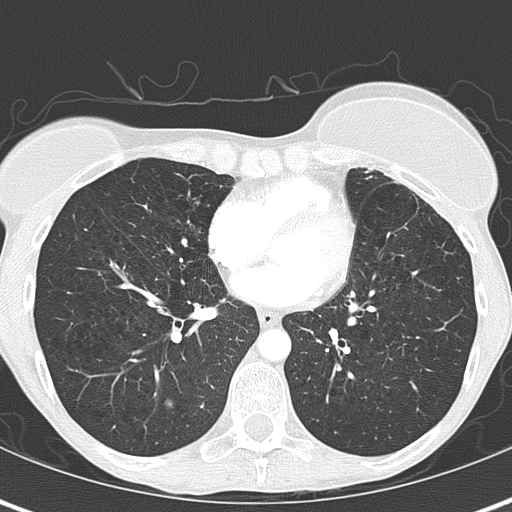
Chest CT, axial plane, 120 kVp, kernel B70f. Slice 170/345 from the bottom of the scan; thickness 2.00 mm; image width 277 mm.
Pulmonary nodule at left=163, top=398, right=174, bottom=410 (box = the union of the readers' outlines on this slice), outlined by all four readers; longest diameter on this slice 5.3 mm on average over the four outlines (2.4–7.3 mm). The readers' prevailing ratings and who disagreed, for the whole nodule: texture 5/5 (solid) from all four readers; margin 5/5 (circumscribed), all four readers agreeing; sphericity split among the readers: 3/5 (ovoid) (two), 5/5 (round) (two); calcification split among the readers: laminated calcification (two), solid calcification (two); internal structure soft tissue from all four readers; subtlety 5/5 from all four readers; malignancy likelihood 1/5 from all four readers. Scale key (1–5): texture non-solid→solid, margin indistinct→circumscribed, sphericity linear→round, subtlety extremely subtle→obvious, malignancy likelihood highly unlikely→highly suspicious of cancer. Box edges are in pixels from the top-left corner of the image.